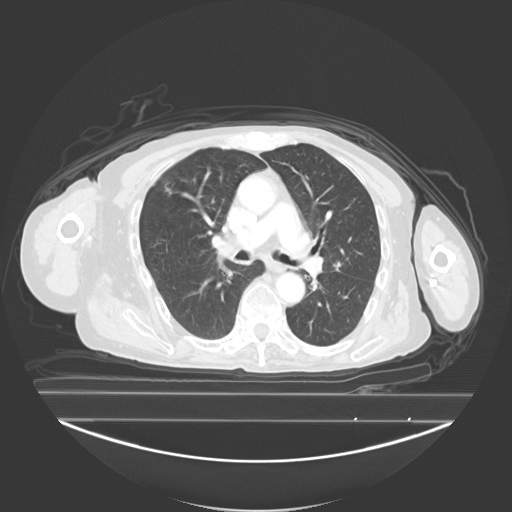
This is axial slice 153 of 278 (slice 1 is the lowest) of a chest CT; the image is 500 mm wide and the slice is 3.00 mm thick. Pulmonary nodule outlined by three of the four readers; box left=333, top=261, right=342, bottom=271 (the union of the readers' outlines on this slice); longest diameter on this slice 6.6–9.3 mm across the three outlines. The readers' ratings, as ranges where they differ, for the whole nodule: texture from 4/5 to 5/5 (solid) across the three readers; margin 4/5, all three readers agreeing; sphericity from 4/5 to 5/5 (round) across the three readers; calcification absent, all three readers agreeing; internal structure soft tissue, all three readers agreeing; subtlety rated between 3 and 5 out of 5 by the three readers; malignancy likelihood rated between 2 and 4 out of 5 by the three readers. Scale key (1–5): texture non-solid→solid, margin indistinct→circumscribed, sphericity linear→round, subtlety extremely subtle→obvious, malignancy likelihood highly unlikely→highly suspicious of cancer. Box edges are in pixels from the top-left corner of the image.
Scan settings: 130 kVp, B40s reconstruction kernel.